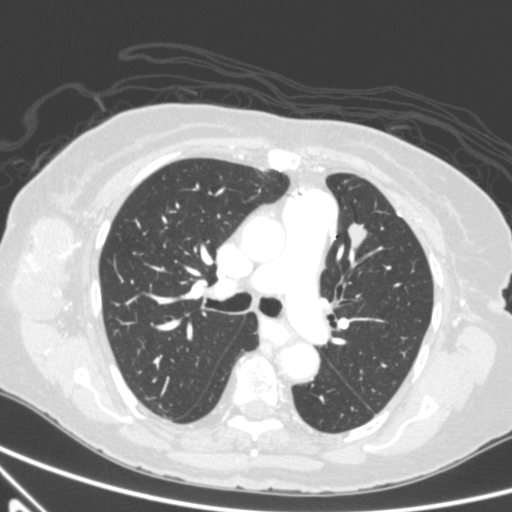
Chest CT, axial plane, 120 kVp, kernel B. Slice 359/590 from the bottom of the scan; thickness 0.90 mm; image width 321 mm.
Pulmonary nodule at left=347, top=223, right=367, bottom=248 (box = the union of the readers' outlines on this slice), outlined by all four readers; median longest diameter on this slice 15.3 mm (readers' outlines 15.0–16.3 mm). Ratings, median across the readers with their spread, for the whole nodule: texture 5/5 (solid), all four readers agreeing; margin 4/5 at the median of four readers, spread 3/5 to 5/5 (circumscribed); median sphericity 3.5/5 (readers ranged 3/5 (ovoid) to 4/5); calcification absent from all four readers; internal structure soft tissue, all four readers agreeing; median subtlety 5/5 (readers ranged 4–5); median malignancy likelihood 4/5 (readers ranged 3–5). Scale key (1–5): texture non-solid→solid, margin indistinct→circumscribed, sphericity linear→round, subtlety extremely subtle→obvious, malignancy likelihood highly unlikely→highly suspicious of cancer. Box edges are in pixels from the top-left corner of the image.